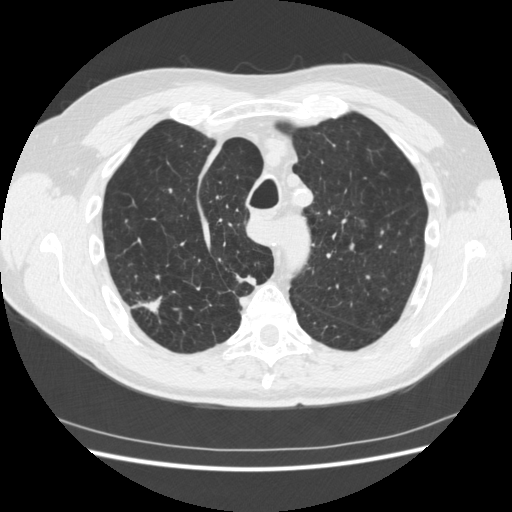
Chest CT, axial plane, 120 kVp, kernel STANDARD. Slice 348/481 from the bottom of the scan; thickness 1.25 mm; image width 360 mm.
Two pulmonary nodules on this slice, listed from the image's left to its right. (1) Pulmonary nodule outlined by all four readers; box left=130, top=294, right=163, bottom=323 (the union of the readers' outlines on this slice); longest diameter on this slice 19.4 mm on average over the four outlines (11.7–25.2 mm). Ratings, by the readers' most common answer with dissent counted, for the whole nodule: texture 5/5 (solid) by three of four readers; the rest gave 4/5 (one); margin split among the readers: 1/5 (indistinct) (one), 2/5 (one), 3/5 (one), 4/5 (one); sphericity split among the readers: 2/5 (one), 3/5 (ovoid) (one), 4/5 (one), 5/5 (round) (one); calcification absent from all four readers; internal structure soft tissue from all four readers; subtlety 5/5, all four readers agreeing; most readers (three of four) put malignancy likelihood at 5/5, others 4/5 (one). (2) Pulmonary nodule, outlined by three of the four readers. Box on this slice left=236, top=275, right=256, bottom=286, the union of the readers' outlines on this slice; longest diameter on this slice 8.5–15.1 mm across the three outlines. The readers' ratings, as ranges where they differ, for the whole nodule: texture 5/5 (solid), all three readers agreeing; margin from 1/5 (indistinct) to 4/5 across the three readers; sphericity from 2/5 to 3/5 (ovoid) across the three readers; calcification absent from all three readers; internal structure soft tissue, all three readers agreeing; subtlety rated between 4 and 5 out of 5 by the three readers; malignancy likelihood rated between 3 and 5 out of 5 by the three readers. Scale key (1–5): texture non-solid→solid, margin indistinct→circumscribed, sphericity linear→round, subtlety extremely subtle→obvious, malignancy likelihood highly unlikely→highly suspicious of cancer. Box edges are in pixels from the top-left corner of the image.